One axial slice (281 of 516, counting up from the lowest) of a chest CT acquired at 120 kVp with the STANDARD kernel; the image is 420 mm wide and the slice is 1.25 mm thick.
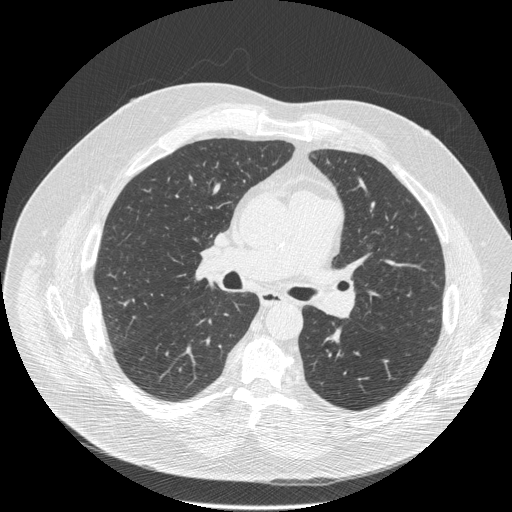
None of the four readers outlined a nodule of 3 mm or more on this slice.